Chest CT, axial plane, 140 kVp, kernel BONE. Slice 93/120 from the bottom of the scan; thickness 2.50 mm; image width 295 mm.
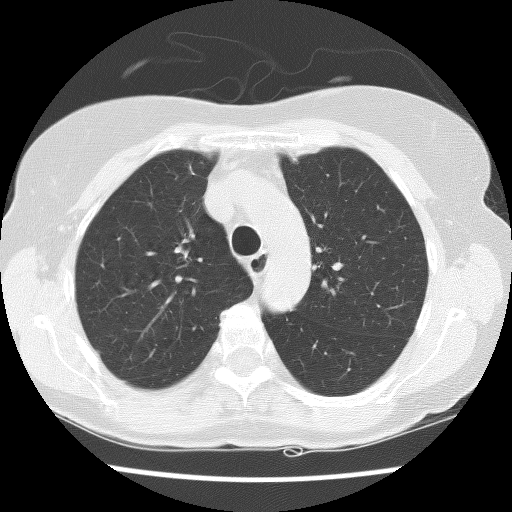
The readers outlined no nodule of 3 mm or more on this slice.